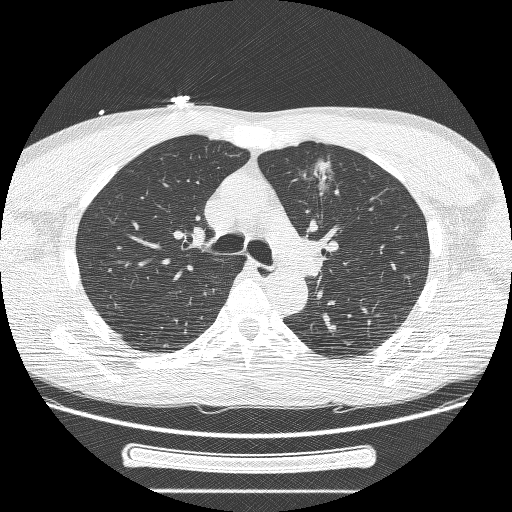
Axial chest CT slice 161 of 244 (counted from the lowest slice); tube voltage 120 kVp, convolution kernel BONE; slices 1.25 mm thick, image width 373 mm.
Pulmonary nodule, outlined by three of the four readers, two of them on this slice. Box on this slice left=309, top=153, right=337, bottom=199, the union of the readers' outlines on this slice; median longest diameter on this slice 29.1 mm (readers' outlines 23.9–34.3 mm). Ratings, median across the readers with their spread, for the whole nodule: texture 5/5 (solid) at the median of three readers, spread 3/5 (part-solid) to 5/5 (solid); margin 2/5 at the median of three readers, spread 1/5 (indistinct) to 3/5; median sphericity 3/5 (ovoid) (readers ranged 2/5 to 4/5); calcification absent, all three readers agreeing; internal structure soft tissue from all three readers; subtlety 5/5, all three readers agreeing; median malignancy likelihood 5/5 (readers ranged 3–5). Scale key (1–5): texture non-solid→solid, margin indistinct→circumscribed, sphericity linear→round, subtlety extremely subtle→obvious, malignancy likelihood highly unlikely→highly suspicious of cancer. Box edges are in pixels from the top-left corner of the image.